Axial chest CT slice 265 of 493 (counted from the lowest slice); tube voltage 120 kVp, convolution kernel B30f; slices 0.75 mm thick, image width 390 mm.
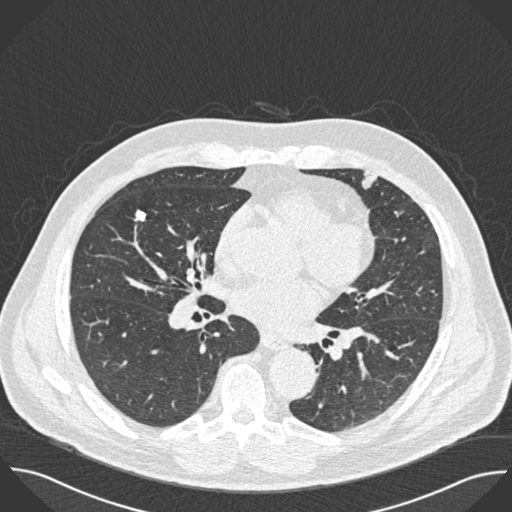
Pulmonary nodule at left=134, top=209, right=147, bottom=222 (box = the union of the readers' outlines on this slice), outlined by all four readers; median longest diameter on this slice 10.5 mm (readers' outlines 9.2–11.2 mm). Median ratings and the readers' spread, for the whole nodule: texture 5/5 (solid) from all four readers; margin 4.5/5 at the median of four readers, spread 3/5 to 5/5 (circumscribed); median sphericity 3.5/5 (readers ranged 3/5 (ovoid) to 5/5 (round)); calcification solid calcification from all four readers; internal structure soft tissue from all four readers; subtlety 5/5 at the median of four readers, spread 4–5; malignancy likelihood 1/5, all four readers agreeing. Scale key (1–5): texture non-solid→solid, margin indistinct→circumscribed, sphericity linear→round, subtlety extremely subtle→obvious, malignancy likelihood highly unlikely→highly suspicious of cancer. Box edges are in pixels from the top-left corner of the image.